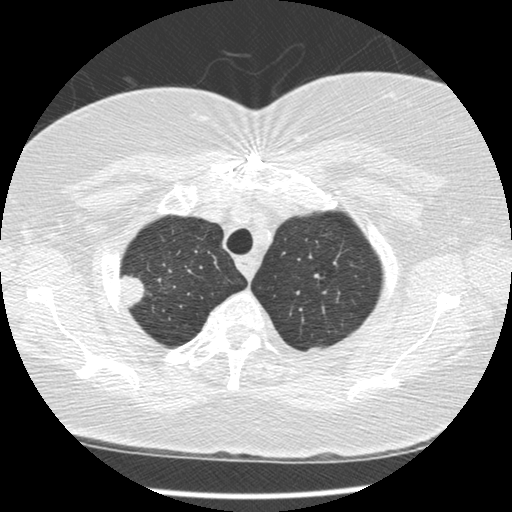
Axial chest CT slice 313 of 375 (counted from the lowest slice); tube voltage 120 kVp, convolution kernel STANDARD; slices 1.25 mm thick, image width 320 mm.
Pulmonary nodule at left=120, top=274, right=146, bottom=310 (box = the union of the readers' outlines on this slice), outlined by all four readers; longest diameter on this slice 21.0 mm on average over the four outlines (18.2–22.6 mm). The readers' prevailing ratings and who disagreed, for the whole nodule: texture 5/5 (solid) by three of four readers; the rest gave 4/5 (one); margin 4/5 by two of four readers; the rest gave 3/5 (one), 5/5 (circumscribed) (one); sphericity split among the readers: 2/5 (one), 3/5 (ovoid) (one), 4/5 (one), 5/5 (round) (one); calcification absent from all four readers; internal structure soft tissue, all four readers agreeing; subtlety 5/5 from all four readers; most readers (three of four) put malignancy likelihood at 5/5, others 3/5 (one). Scale key (1–5): texture non-solid→solid, margin indistinct→circumscribed, sphericity linear→round, subtlety extremely subtle→obvious, malignancy likelihood highly unlikely→highly suspicious of cancer. Box edges are in pixels from the top-left corner of the image.